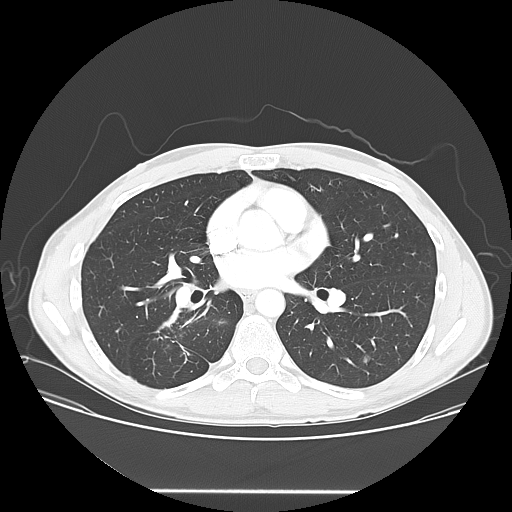
Axial slice 83 of 150 of a chest CT (slice 1 is the lowest), reconstructed with the LUNG kernel at 120 kVp; 2.50 mm slice thickness and 400 mm image width.
Pulmonary nodule, outlined by all four readers. Box on this slice left=362, top=354, right=371, bottom=365, the union of the readers' outlines on this slice; median longest diameter on this slice 6.2 mm (readers' outlines 4.2–8.9 mm). Median ratings and the readers' spread, for the whole nodule: texture 5/5 (solid), all four readers agreeing; margin 4.5/5 at the median of four readers, spread 4/5 to 5/5 (circumscribed); sphericity 4.5/5 at the median of four readers, spread 4/5 to 5/5 (round); calcification absent from all four readers; internal structure soft tissue from all four readers; median subtlety 4/5 (readers ranged 3–5); median malignancy likelihood 3.5/5 (readers ranged 2–4). Scale key (1–5): texture non-solid→solid, margin indistinct→circumscribed, sphericity linear→round, subtlety extremely subtle→obvious, malignancy likelihood highly unlikely→highly suspicious of cancer. Box edges are in pixels from the top-left corner of the image.